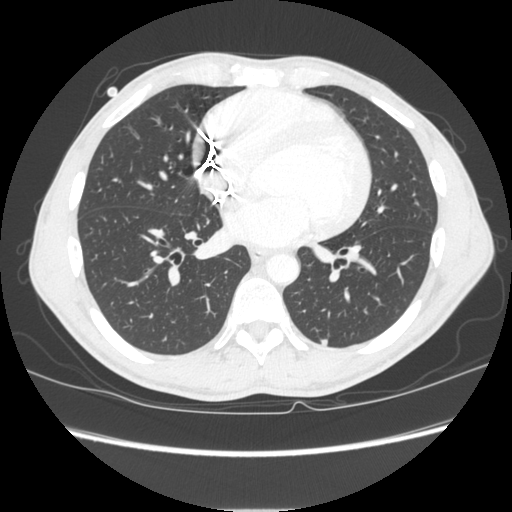
Chest CT, axial plane, 120 kVp, kernel STANDARD. Slice 120/261 from the bottom of the scan; thickness 1.25 mm; image width 350 mm.
Pulmonary nodule, outlined by all four readers. Box on this slice left=320, top=339, right=328, bottom=346, the union of the readers' outlines on this slice; longest diameter on this slice 4.9–6.3 mm across the four outlines. The readers' ratings, as ranges where they differ, for the whole nodule: texture 5/5 (solid) from all four readers; margin 5/5 (circumscribed) from all four readers; sphericity from 3/5 (ovoid) to 5/5 (round) across the four readers; calcification absent, all four readers agreeing; internal structure soft tissue, all four readers agreeing; subtlety rated between 3 and 4 out of 5 by the four readers; malignancy likelihood 2–3/5 (the readers disagree). Scale key (1–5): texture non-solid→solid, margin indistinct→circumscribed, sphericity linear→round, subtlety extremely subtle→obvious, malignancy likelihood highly unlikely→highly suspicious of cancer. Box edges are in pixels from the top-left corner of the image.